One axial slice (266 of 477, counting up from the lowest) of a chest CT acquired at 120 kVp with the STANDARD kernel; the image is 360 mm wide and the slice is 1.25 mm thick.
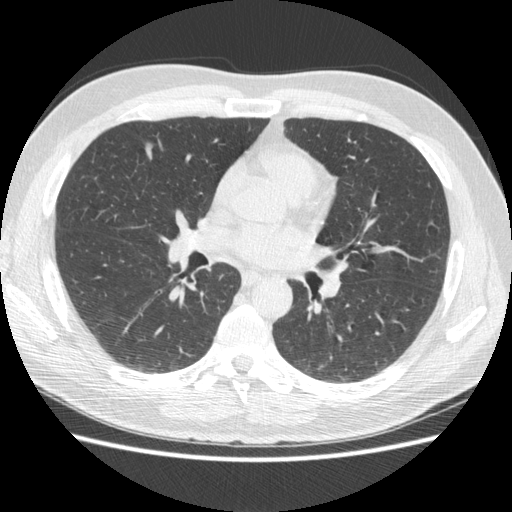
Pulmonary nodule outlined by three of the four readers; box left=145, top=141, right=154, bottom=160 (the union of the readers' outlines on this slice); median longest diameter on this slice 12.7 mm (readers' outlines 11.1–13.8 mm). Ratings, median across the readers with their spread, for the whole nodule: texture 5/5 (solid), all three readers agreeing; margin 4/5 at the median of three readers, spread 4/5 to 5/5 (circumscribed); median sphericity 4/5 (readers ranged 2/5 to 5/5 (round)); calcification absent, all three readers agreeing; internal structure soft tissue from all three readers; subtlety 4/5 at the median of three readers, spread 3–5; malignancy likelihood 3/5 at the median of three readers, spread 2–3. Scale key (1–5): texture non-solid→solid, margin indistinct→circumscribed, sphericity linear→round, subtlety extremely subtle→obvious, malignancy likelihood highly unlikely→highly suspicious of cancer. Box edges are in pixels from the top-left corner of the image.